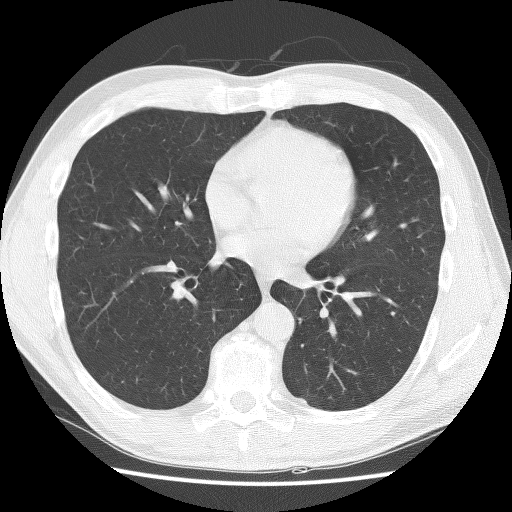
Slice 61/132 of a chest CT, counting up from the lowest; image width 336 mm, slice thickness 2.50 mm. Pulmonary nodule outlined by one of the four readers; box left=294, top=398, right=305, bottom=404 (that reader's outline on this slice); longest diameter on this slice 8.2 mm. Ratings by that reader, for the whole nodule: texture 4/5; margin 4/5; sphericity 2/5; calcification absent; internal structure soft tissue; subtlety 4/5; malignancy likelihood 2/5. Scale key (1–5): texture non-solid→solid, margin indistinct→circumscribed, sphericity linear→round, subtlety extremely subtle→obvious, malignancy likelihood highly unlikely→highly suspicious of cancer. Box edges are in pixels from the top-left corner of the image.
Tube voltage 140 kVp; convolution kernel BONE.